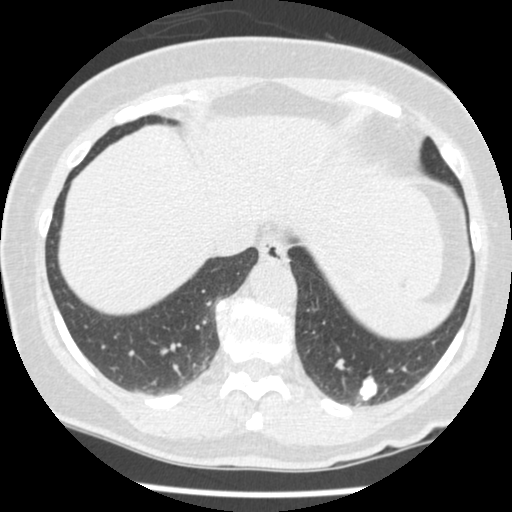
Chest CT, axial plane, 120 kVp, kernel STANDARD. Slice 117/465 from the bottom of the scan; thickness 1.25 mm; image width 300 mm.
Pulmonary nodule outlined by all four readers; box left=359, top=376, right=378, bottom=402 (the union of the readers' outlines on this slice); median longest diameter on this slice 14.8 mm (readers' outlines 13.5–15.4 mm). Median ratings and the readers' spread, for the whole nodule: texture 5/5 (solid), all four readers agreeing; median margin 4/5 (readers ranged 3/5 to 5/5 (circumscribed)); median sphericity 4/5 (readers ranged 3/5 (ovoid) to 4/5); calcification: absent (two), solid calcification (one), central calcification (one); internal structure soft tissue, all four readers agreeing; subtlety 5/5, all four readers agreeing; malignancy likelihood 2.5/5 at the median of four readers, spread 1–5. Scale key (1–5): texture non-solid→solid, margin indistinct→circumscribed, sphericity linear→round, subtlety extremely subtle→obvious, malignancy likelihood highly unlikely→highly suspicious of cancer. Box edges are in pixels from the top-left corner of the image.